Axial chest CT slice 65 of 118 (counted from the lowest slice); tube voltage 135 kVp, convolution kernel FC01; slices 3.00 mm thick, image width 361 mm.
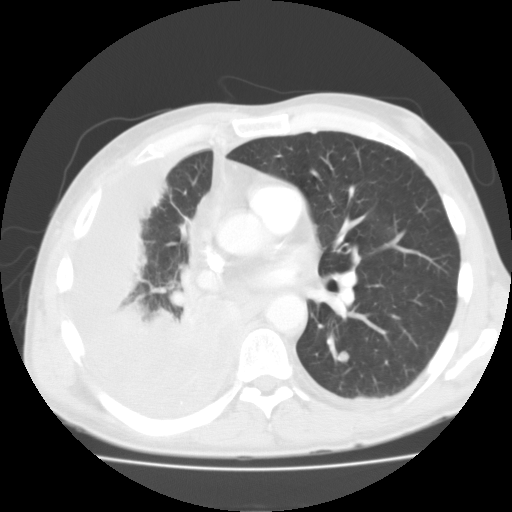
Pulmonary nodule at left=336, top=350, right=350, bottom=363 (box = the union of the readers' outlines on this slice), outlined by all four readers; the four outlines give a longest diameter on this slice between 7.6 and 10.5 mm. The readers' ratings, as ranges where they differ, for the whole nodule: texture from 3/5 (part-solid) to 5/5 (solid) across the four readers; margin from 4/5 to 5/5 (circumscribed) across the four readers; sphericity from 4/5 to 5/5 (round) across the four readers; calcification absent, all four readers agreeing; internal structure soft tissue, all four readers agreeing; subtlety 2–5/5 (the readers disagree); malignancy likelihood 2–5/5 (the readers disagree). Scale key (1–5): texture non-solid→solid, margin indistinct→circumscribed, sphericity linear→round, subtlety extremely subtle→obvious, malignancy likelihood highly unlikely→highly suspicious of cancer. Box edges are in pixels from the top-left corner of the image.